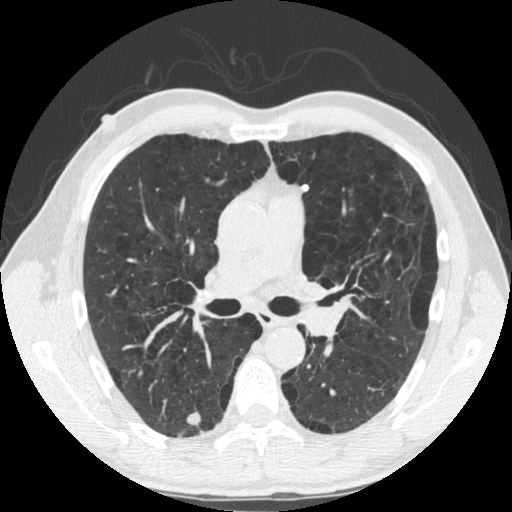
Axial slice 314 of 535 of a chest CT (slice 1 is the lowest), reconstructed with the STANDARD kernel at 120 kVp; 1.25 mm slice thickness and 340 mm image width.
Three pulmonary nodules are outlined on this slice; from the image's left to its right: (1) Pulmonary nodule outlined by all four readers; box left=187, top=412, right=201, bottom=426 (the union of the readers' outlines on this slice); median longest diameter on this slice 10.1 mm (readers' outlines 9.9–10.4 mm). Median ratings and the readers' spread, for the whole nodule: texture 5/5 (solid), all four readers agreeing; margin 5/5 (circumscribed), all four readers agreeing; sphericity 4.5/5 at the median of four readers, spread 3/5 (ovoid) to 5/5 (round); calcification: absent (three), laminated calcification (one); internal structure soft tissue from all four readers; subtlety 5/5 from all four readers; median malignancy likelihood 2.5/5 (readers ranged 1–5). (2) Pulmonary nodule outlined by two of the four readers; box left=301, top=185, right=309, bottom=191 (the union of the readers' outlines on this slice); median longest diameter on this slice 5.1 mm (readers' outlines 4.8–5.5 mm). Median ratings and the readers' spread, for the whole nodule: texture 5/5 (solid), both readers agreeing; margin 5/5 (circumscribed), both readers agreeing; sphericity 4.5/5 at the median of two readers, spread 4/5 to 5/5 (round); calcification solid calcification, both readers agreeing; internal structure soft tissue from both readers; subtlety 4/5 from both readers; malignancy likelihood 1/5, both readers agreeing. (3) Pulmonary nodule outlined by all four readers, one of them on this slice; box left=373, top=228, right=379, bottom=235 (the one reader's outline on this slice); longest diameter on this slice 5.7 mm. The readers' ratings, as ranges where they differ, for the whole nodule: texture 5/5 (solid), all four readers agreeing; margin 5/5 (circumscribed) from all four readers; sphericity from 2/5 to 3/5 (ovoid) across the four readers; calcification solid calcification from all four readers; internal structure soft tissue, all four readers agreeing; subtlety 4–5/5 (the readers disagree); malignancy likelihood 1/5, all four readers agreeing. Scale key (1–5): texture non-solid→solid, margin indistinct→circumscribed, sphericity linear→round, subtlety extremely subtle→obvious, malignancy likelihood highly unlikely→highly suspicious of cancer. Box edges are in pixels from the top-left corner of the image.